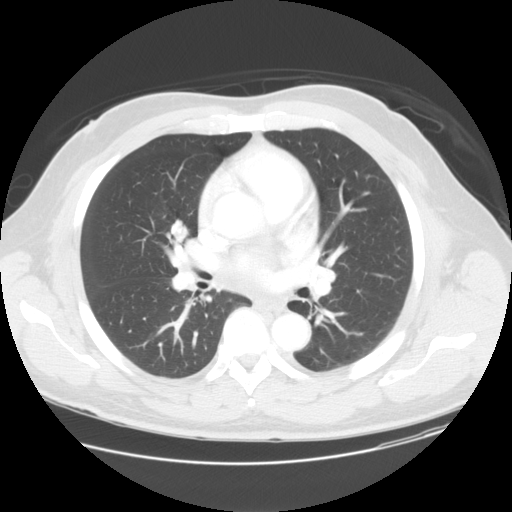
Axial chest CT slice 84 of 144 (counted from the lowest slice); tube voltage 120 kVp, convolution kernel STANDARD; slices 2.50 mm thick, image width 400 mm.
Pulmonary nodule, outlined by three of the four readers. Box on this slice left=170, top=219, right=189, bottom=243, the union of the readers' outlines on this slice; median longest diameter on this slice 18.1 mm (readers' outlines 16.9–18.8 mm). Median ratings and the readers' spread, for the whole nodule: texture 5/5 (solid) from all three readers; margin 4/5 at the median of three readers, spread 4/5 to 5/5 (circumscribed); median sphericity 3/5 (ovoid) (readers ranged 3/5 (ovoid) to 4/5); calcification: absent (two), non-central calcification (one); internal structure soft tissue, all three readers agreeing; median subtlety 4/5 (readers ranged 4–5); malignancy likelihood 4/5 at the median of three readers, spread 3–4. Scale key (1–5): texture non-solid→solid, margin indistinct→circumscribed, sphericity linear→round, subtlety extremely subtle→obvious, malignancy likelihood highly unlikely→highly suspicious of cancer. Box edges are in pixels from the top-left corner of the image.